Chest CT, axial plane, 120 kVp, kernel LUNG. Slice 87/125 from the bottom of the scan; thickness 2.50 mm; image width 360 mm.
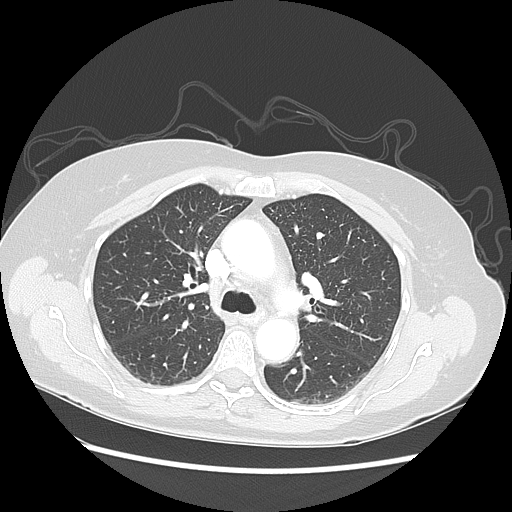
None of the four readers outlined a nodule of 3 mm or more on this slice.